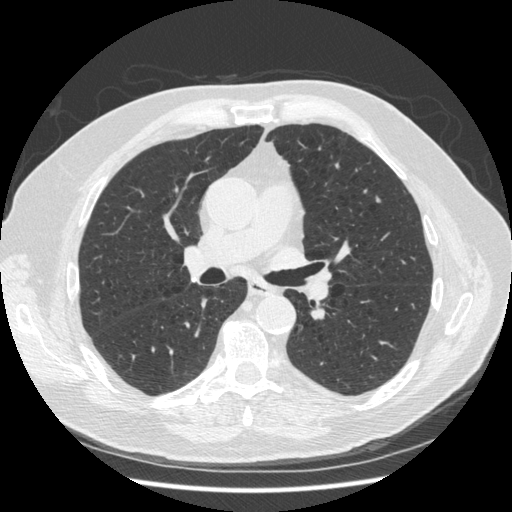
Chest CT, axial plane, 120 kVp, kernel STANDARD. Slice 262/477 from the bottom of the scan; thickness 1.25 mm; image width 360 mm.
Pulmonary nodule at left=376, top=196, right=381, bottom=203 (box = that reader's outline on this slice), outlined by one of the four readers; longest diameter on this slice 5.7 mm. That reader's ratings, for the whole nodule: texture 5/5 (solid); margin 5/5 (circumscribed); sphericity 5/5 (round); calcification absent; internal structure soft tissue; subtlety 2/5; malignancy likelihood 2/5. Scale key (1–5): texture non-solid→solid, margin indistinct→circumscribed, sphericity linear→round, subtlety extremely subtle→obvious, malignancy likelihood highly unlikely→highly suspicious of cancer. Box edges are in pixels from the top-left corner of the image.